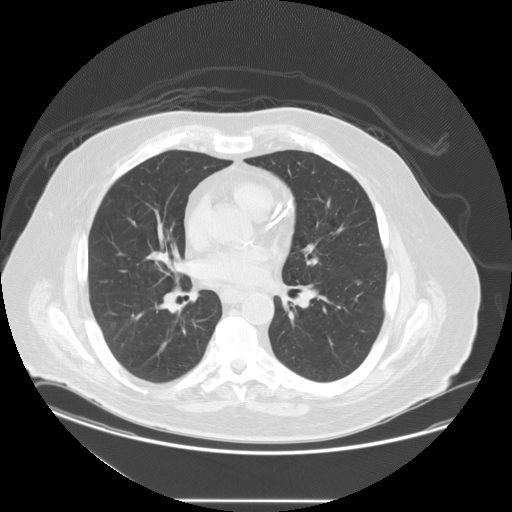
Chest CT, axial plane, 120 kVp, kernel STANDARD. Slice 76/133 from the bottom of the scan; thickness 2.50 mm; image width 440 mm.
Pulmonary nodule at left=355, top=278, right=363, bottom=285 (box = the union of the readers' outlines on this slice), outlined by all four readers, two of them on this slice; longest diameter on this slice 6.9 mm on average over the two outlines (6.2–7.7 mm). Ratings, by the readers' most common answer with dissent counted, for the whole nodule: texture 5/5 (solid), all four readers agreeing; margin 5/5 (circumscribed) from all four readers; most readers (three of four) put sphericity at 5/5 (round), others 4/5 (one); calcification absent, all four readers agreeing; internal structure soft tissue from all four readers; subtlety 4/5 by two of four readers; the rest gave 3/5 (one), 5/5 (one); malignancy likelihood 3/5 by three of four readers; the rest gave 2/5 (one). Scale key (1–5): texture non-solid→solid, margin indistinct→circumscribed, sphericity linear→round, subtlety extremely subtle→obvious, malignancy likelihood highly unlikely→highly suspicious of cancer. Box edges are in pixels from the top-left corner of the image.